Axial slice 80 of 257 of a chest CT (slice 1 is the lowest), reconstructed with the STANDARD kernel at 120 kVp; 1.25 mm slice thickness and 400 mm image width.
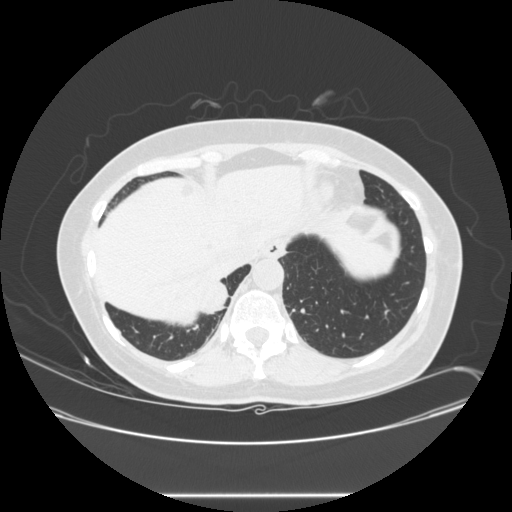
Pulmonary nodule, outlined by three of the four readers. Box on this slice left=200, top=282, right=228, bottom=315, the union of the readers' outlines on this slice; the three outlines give a longest diameter on this slice between 27.5 and 29.7 mm. The readers' ratings, as ranges where they differ, for the whole nodule: texture 5/5 (solid), all three readers agreeing; margin 5/5 (circumscribed), all three readers agreeing; sphericity 4/5 from all three readers; calcification absent, all three readers agreeing; internal structure soft tissue, all three readers agreeing; subtlety 5/5 from all three readers; malignancy likelihood rated between 2 and 5 out of 5 by the three readers. Scale key (1–5): texture non-solid→solid, margin indistinct→circumscribed, sphericity linear→round, subtlety extremely subtle→obvious, malignancy likelihood highly unlikely→highly suspicious of cancer. Box edges are in pixels from the top-left corner of the image.